Axial slice 57 of 280 of a chest CT (slice 1 is the lowest), reconstructed with the D kernel at 140 kVp; 1.00 mm slice thickness and 410 mm image width.
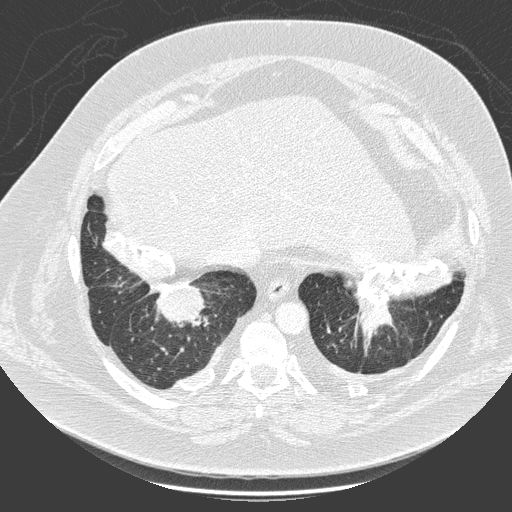
Pulmonary nodule outlined by one of the four readers; box left=157, top=286, right=204, bottom=326 (that reader's outline on this slice); longest diameter on this slice 37.9 mm. That reader's ratings, for the whole nodule: texture 5/5 (solid); margin 4/5; sphericity 5/5 (round); calcification non-central calcification; internal structure soft tissue; subtlety 5/5; malignancy likelihood 5/5. Scale key (1–5): texture non-solid→solid, margin indistinct→circumscribed, sphericity linear→round, subtlety extremely subtle→obvious, malignancy likelihood highly unlikely→highly suspicious of cancer. Box edges are in pixels from the top-left corner of the image.